Axial chest CT slice 204 of 484 (counted from the lowest slice); tube voltage 120 kVp, convolution kernel STANDARD; slices 1.25 mm thick, image width 340 mm.
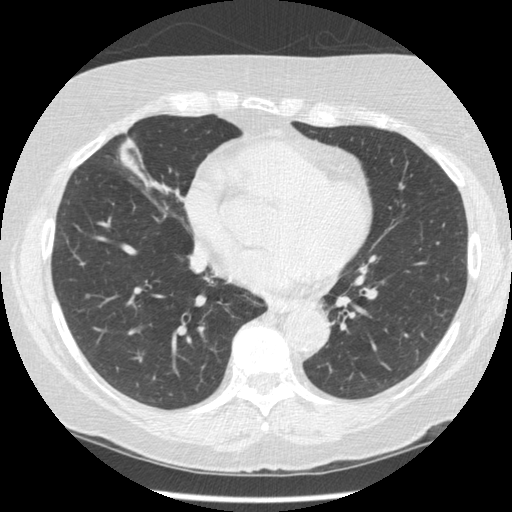
Pulmonary nodule at left=85, top=294, right=90, bottom=299 (box = that reader's outline on this slice), outlined by one of the four readers; longest diameter on this slice 3.9 mm. Ratings by that reader, for the whole nodule: texture 5/5 (solid); margin 4/5; sphericity 5/5 (round); calcification absent; internal structure soft tissue; subtlety 5/5; malignancy likelihood 3/5. Scale key (1–5): texture non-solid→solid, margin indistinct→circumscribed, sphericity linear→round, subtlety extremely subtle→obvious, malignancy likelihood highly unlikely→highly suspicious of cancer. Box edges are in pixels from the top-left corner of the image.